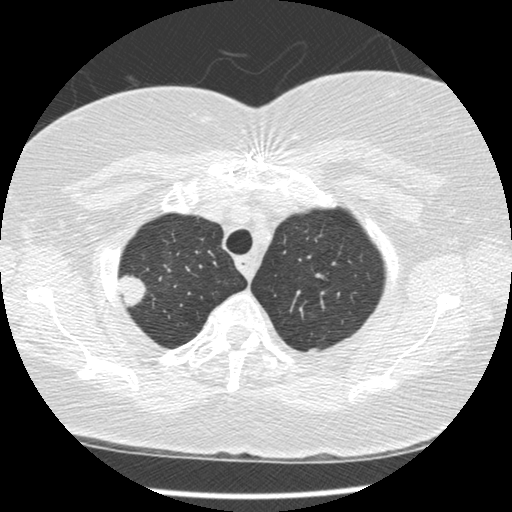
One axial slice (311 of 375, counting up from the lowest) of a chest CT acquired at 120 kVp with the STANDARD kernel; the image is 320 mm wide and the slice is 1.25 mm thick.
Pulmonary nodule outlined by all four readers; box left=116, top=273, right=147, bottom=308 (the union of the readers' outlines on this slice); median longest diameter on this slice 21.3 mm (readers' outlines 18.7–22.8 mm). Median ratings and the readers' spread, for the whole nodule: median texture 5/5 (solid) (readers ranged 4/5 to 5/5 (solid)); median margin 4/5 (readers ranged 3/5 to 5/5 (circumscribed)); median sphericity 3.5/5 (readers ranged 2/5 to 5/5 (round)); calcification absent from all four readers; internal structure soft tissue, all four readers agreeing; subtlety 5/5 from all four readers; malignancy likelihood 5/5 at the median of four readers, spread 3–5. Scale key (1–5): texture non-solid→solid, margin indistinct→circumscribed, sphericity linear→round, subtlety extremely subtle→obvious, malignancy likelihood highly unlikely→highly suspicious of cancer. Box edges are in pixels from the top-left corner of the image.